One axial slice (116 of 235, counting up from the lowest) of a chest CT acquired at 120 kVp with the BONE kernel; the image is 275 mm wide and the slice is 1.25 mm thick.
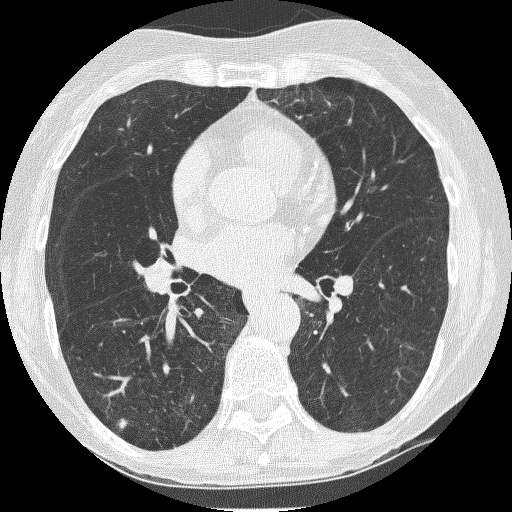
Pulmonary nodule outlined by two of the four readers; box left=117, top=418, right=128, bottom=430 (the union of the readers' outlines on this slice); longest diameter on this slice 6.5 mm on average over the two outlines (5.6–7.3 mm). The readers' prevailing ratings and who disagreed, for the whole nodule: texture 5/5 (solid), both readers agreeing; margin split among the readers: 2/5 (one), 4/5 (one); sphericity split among the readers: 3/5 (ovoid) (one), 4/5 (one); calcification absent from both readers; internal structure soft tissue from both readers; subtlety split among the readers: 2/5 (one), 4/5 (one); malignancy likelihood split among the readers: 3/5 (one), 4/5 (one). Scale key (1–5): texture non-solid→solid, margin indistinct→circumscribed, sphericity linear→round, subtlety extremely subtle→obvious, malignancy likelihood highly unlikely→highly suspicious of cancer. Box edges are in pixels from the top-left corner of the image.